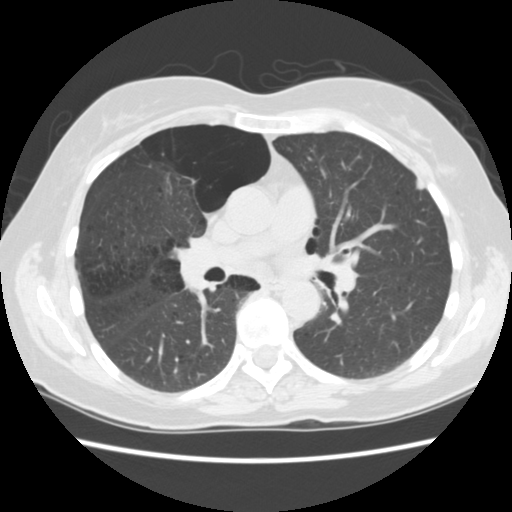
Chest CT, axial plane, 120 kVp, kernel STANDARD. Slice 83/156 from the bottom of the scan; thickness 2.50 mm; image width 330 mm.
Pulmonary nodule at left=415, top=178, right=425, bottom=190 (box = the union of the readers' outlines on this slice), outlined by three of the four readers; median longest diameter on this slice 8.8 mm (readers' outlines 8.3–8.8 mm). Ratings, median across the readers with their spread, for the whole nodule: texture 5/5 (solid) from all three readers; margin 5/5 (circumscribed) at the median of three readers, spread 4/5 to 5/5 (circumscribed); sphericity 3/5 (ovoid) from all three readers; calcification absent, all three readers agreeing; internal structure soft tissue, all three readers agreeing; subtlety 5/5 at the median of three readers, spread 4–5; median malignancy likelihood 2/5 (readers ranged 2–3). Scale key (1–5): texture non-solid→solid, margin indistinct→circumscribed, sphericity linear→round, subtlety extremely subtle→obvious, malignancy likelihood highly unlikely→highly suspicious of cancer. Box edges are in pixels from the top-left corner of the image.